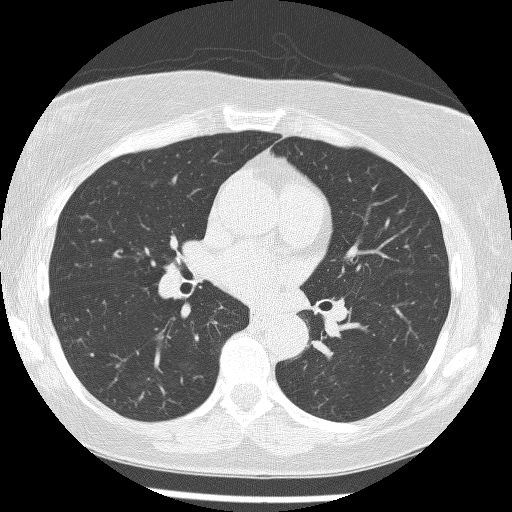
One axial slice (127 of 241, counting up from the lowest) of a chest CT acquired at 120 kVp with the BONE kernel; the image is 300 mm wide and the slice is 1.25 mm thick.
Pulmonary nodule outlined by one of the four readers; box left=112, top=181, right=117, bottom=185 (that reader's outline on this slice); longest diameter on this slice 3.2 mm. Ratings by that reader, for the whole nodule: texture 5/5 (solid); margin 5/5 (circumscribed); sphericity 5/5 (round); calcification absent; internal structure soft tissue; subtlety 4/5; malignancy likelihood 1/5. Scale key (1–5): texture non-solid→solid, margin indistinct→circumscribed, sphericity linear→round, subtlety extremely subtle→obvious, malignancy likelihood highly unlikely→highly suspicious of cancer. Box edges are in pixels from the top-left corner of the image.